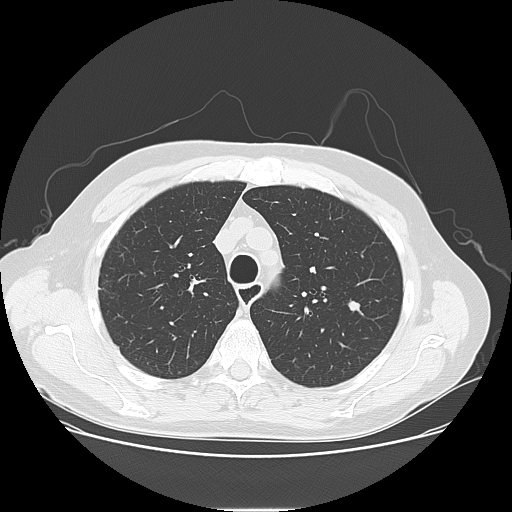
Axial slice 105 of 141 of a chest CT (slice 1 is the lowest), reconstructed with the LUNG kernel at 120 kVp; 2.50 mm slice thickness and 390 mm image width.
Pulmonary nodule at left=347, top=300, right=363, bottom=315 (box = the union of the readers' outlines on this slice), outlined by all four readers; median longest diameter on this slice 10.0 mm (readers' outlines 9.5–15.7 mm). Median ratings and the readers' spread, for the whole nodule: texture 5/5 (solid) from all four readers; median margin 4.5/5 (readers ranged 4/5 to 5/5 (circumscribed)); median sphericity 3.5/5 (readers ranged 3/5 (ovoid) to 4/5); calcification: absent (three), non-central calcification (one); internal structure soft tissue, all four readers agreeing; subtlety 4.5/5 at the median of four readers, spread 4–5; malignancy likelihood 4/5 at the median of four readers, spread 3–5. Scale key (1–5): texture non-solid→solid, margin indistinct→circumscribed, sphericity linear→round, subtlety extremely subtle→obvious, malignancy likelihood highly unlikely→highly suspicious of cancer. Box edges are in pixels from the top-left corner of the image.